Axial chest CT slice 257 of 411 (counted from the lowest slice); tube voltage 120 kVp, convolution kernel D; slices 2.00 mm thick, image width 335 mm.
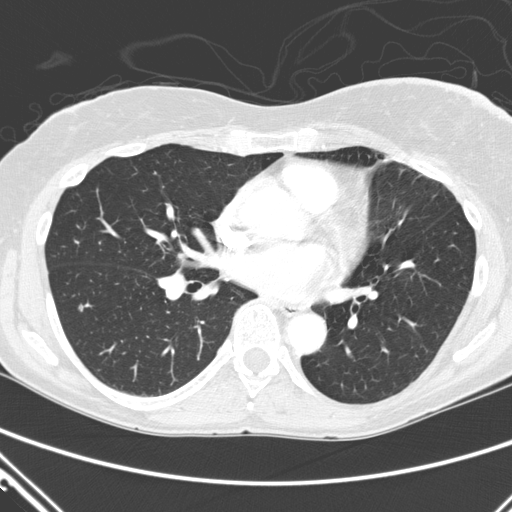
Pulmonary nodule, outlined by two of the four readers. Box on this slice left=77, top=304, right=84, bottom=312, the union of the readers' outlines on this slice; median longest diameter on this slice 5.2 mm (readers' outlines 4.6–5.9 mm). Median ratings and the readers' spread, for the whole nodule: median texture 4.5/5 (readers ranged 4/5 to 5/5 (solid)); margin 4.5/5 at the median of two readers, spread 4/5 to 5/5 (circumscribed); sphericity 4/5, both readers agreeing; calcification absent, both readers agreeing; internal structure soft tissue from both readers; median subtlety 2/5 (readers ranged 1–3); malignancy likelihood 2.5/5 at the median of two readers, spread 1–4. Scale key (1–5): texture non-solid→solid, margin indistinct→circumscribed, sphericity linear→round, subtlety extremely subtle→obvious, malignancy likelihood highly unlikely→highly suspicious of cancer. Box edges are in pixels from the top-left corner of the image.